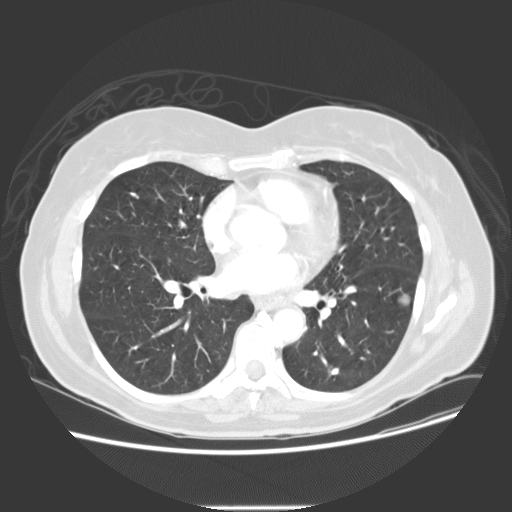
One axial slice (67 of 133, counting up from the lowest) of a chest CT acquired at 120 kVp with the STANDARD kernel; the image is 380 mm wide and the slice is 2.50 mm thick.
Two pulmonary nodules on this slice, listed from the image's left to its right. (1) Pulmonary nodule at left=330, top=367, right=340, bottom=375 (box = the union of the readers' outlines on this slice), outlined by all four readers; the four outlines give a longest diameter on this slice between 6.6 and 7.4 mm. The readers' ratings, as ranges where they differ, for the whole nodule: texture 5/5 (solid) from all four readers; margin from 4/5 to 5/5 (circumscribed) across the four readers; sphericity from 3/5 (ovoid) to 5/5 (round) across the four readers; calcification split among the readers: absent (two), solid calcification (two); internal structure soft tissue from all four readers; subtlety 3–5/5 (the readers disagree); malignancy likelihood rated between 1 and 3 out of 5 by the four readers. (2) Pulmonary nodule outlined by all four readers; box left=397, top=293, right=411, bottom=307 (the union of the readers' outlines on this slice); median longest diameter on this slice 10.5 mm (readers' outlines 10.1–11.0 mm). Ratings, median across the readers with their spread, for the whole nodule: texture 5/5 (solid) from all four readers; margin 5/5 (circumscribed) at the median of four readers, spread 4/5 to 5/5 (circumscribed); sphericity 4.5/5 at the median of four readers, spread 4/5 to 5/5 (round); calcification absent from all four readers; internal structure soft tissue from all four readers; subtlety 4.5/5 at the median of four readers, spread 3–5; malignancy likelihood 4/5 at the median of four readers, spread 2–4. Scale key (1–5): texture non-solid→solid, margin indistinct→circumscribed, sphericity linear→round, subtlety extremely subtle→obvious, malignancy likelihood highly unlikely→highly suspicious of cancer. Box edges are in pixels from the top-left corner of the image.